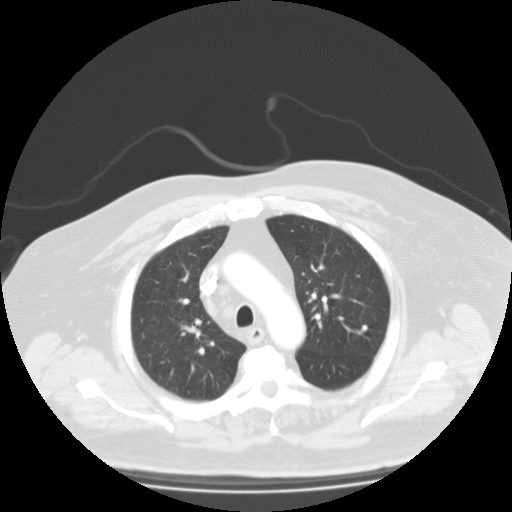
Slice 90/123 of a chest CT, counting up from the lowest; image width 449 mm, slice thickness 3.00 mm. Pulmonary nodule at left=358, top=325, right=368, bottom=334 (box = the union of the readers' outlines on this slice), outlined by two of the four readers; longest diameter on this slice 6.4–11.2 mm across the two outlines. The readers' ratings, as ranges where they differ, for the whole nodule: texture 5/5 (solid) from both readers; margin from 4/5 to 5/5 (circumscribed) across the two readers; sphericity from 3/5 (ovoid) to 4/5 across the two readers; calcification split among the readers: central calcification (one), absent (one); internal structure soft tissue, both readers agreeing; subtlety 4–5/5 (the readers disagree); malignancy likelihood 1–2/5 (the readers disagree). Scale key (1–5): texture non-solid→solid, margin indistinct→circumscribed, sphericity linear→round, subtlety extremely subtle→obvious, malignancy likelihood highly unlikely→highly suspicious of cancer. Box edges are in pixels from the top-left corner of the image.
Acquired at 135 kVp and reconstructed with the FC01 kernel.